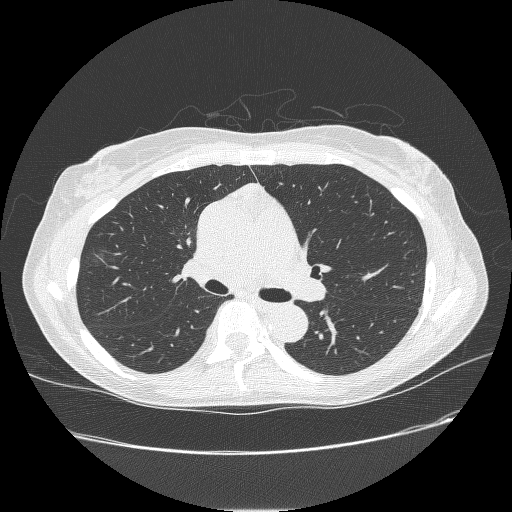
Chest CT, axial plane, 120 kVp, kernel BONE. Slice 156/238 from the bottom of the scan; thickness 1.25 mm; image width 360 mm.
Pulmonary nodule outlined by two of the four readers, one of them on this slice; box left=92, top=251, right=104, bottom=264 (the one reader's outline on this slice); longest diameter on this slice 10.7 mm. Ratings, median across the readers with their spread, for the whole nodule: texture 1/5 (non-solid), both readers agreeing; margin 1/5 (indistinct), both readers agreeing; median sphericity 3.5/5 (readers ranged 3/5 (ovoid) to 4/5); calcification absent, both readers agreeing; internal structure soft tissue from both readers; subtlety 4/5, both readers agreeing; malignancy likelihood 3.5/5 at the median of two readers, spread 3–4. Scale key (1–5): texture non-solid→solid, margin indistinct→circumscribed, sphericity linear→round, subtlety extremely subtle→obvious, malignancy likelihood highly unlikely→highly suspicious of cancer. Box edges are in pixels from the top-left corner of the image.